Axial chest CT slice 433 of 481 (counted from the lowest slice); tube voltage 120 kVp, convolution kernel STANDARD; slices 1.25 mm thick, image width 340 mm.
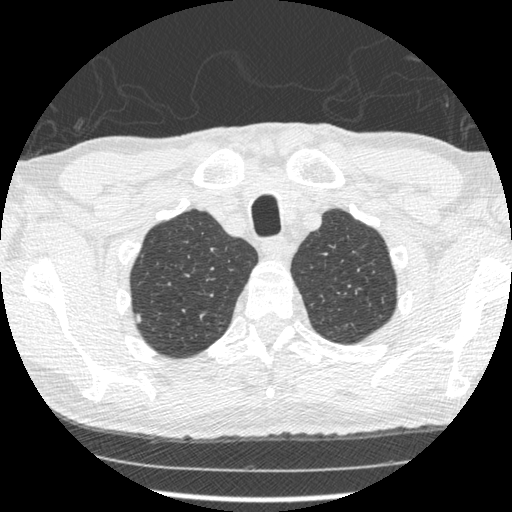
Pulmonary nodule at left=135, top=315, right=140, bottom=322 (box = that reader's outline on this slice), outlined by one of the four readers; longest diameter on this slice 5.7 mm. Ratings by that reader, for the whole nodule: texture 5/5 (solid); margin 2/5; sphericity 3/5 (ovoid); calcification absent; internal structure soft tissue; subtlety 4/5; malignancy likelihood 2/5. Scale key (1–5): texture non-solid→solid, margin indistinct→circumscribed, sphericity linear→round, subtlety extremely subtle→obvious, malignancy likelihood highly unlikely→highly suspicious of cancer. Box edges are in pixels from the top-left corner of the image.